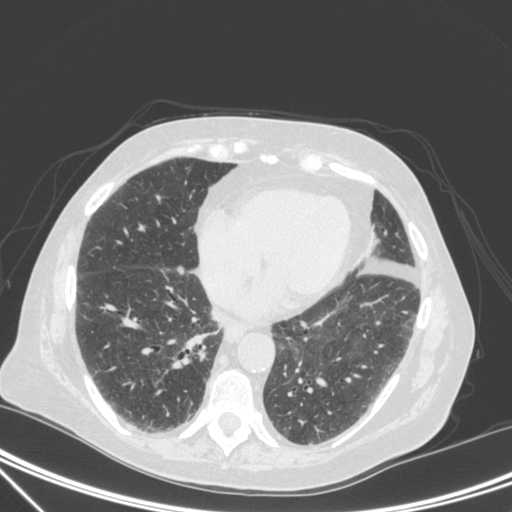
Chest CT, axial plane, 120 kVp, kernel C. Slice 110/350 from the bottom of the scan; thickness 1.50 mm; image width 371 mm.
Pulmonary nodule outlined by one of the four readers; box left=197, top=349, right=206, bottom=362 (that reader's outline on this slice); longest diameter on this slice 9.9 mm. Ratings by that reader, for the whole nodule: texture 5/5 (solid); margin 3/5; sphericity 3/5 (ovoid); calcification absent; internal structure soft tissue; subtlety 5/5; malignancy likelihood 4/5. Scale key (1–5): texture non-solid→solid, margin indistinct→circumscribed, sphericity linear→round, subtlety extremely subtle→obvious, malignancy likelihood highly unlikely→highly suspicious of cancer. Box edges are in pixels from the top-left corner of the image.